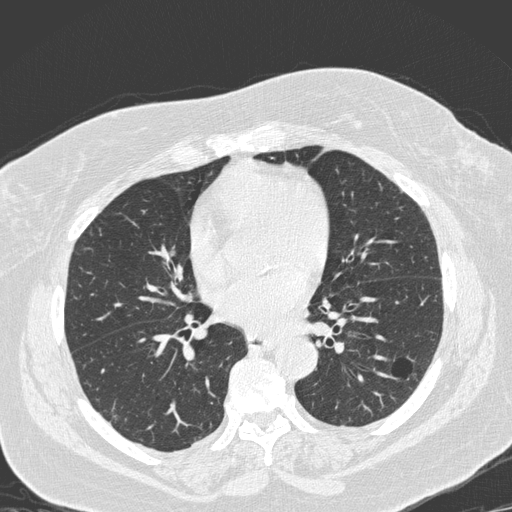
Slice 108/280 of a chest CT, counting up from the lowest; image width 341 mm, slice thickness 1.00 mm. Two pulmonary nodules are outlined on this slice; from the image's left to its right: (1) Pulmonary nodule outlined by two of the four readers, one of them on this slice; box left=105, top=411, right=118, bottom=423 (the one reader's outline on this slice); longest diameter on this slice 9.8 mm. Ratings, median across the readers with their spread, for the whole nodule: texture 1/5 (non-solid), both readers agreeing; margin 2/5, both readers agreeing; sphericity 4/5 at the median of two readers, spread 3/5 (ovoid) to 5/5 (round); calcification absent from both readers; internal structure soft tissue, both readers agreeing; subtlety 2.5/5 at the median of two readers, spread 1–4; malignancy likelihood 2.5/5 at the median of two readers, spread 2–3. (2) Pulmonary nodule outlined by two of the four readers; box left=171, top=251, right=175, bottom=256 (the union of the readers' outlines on this slice); the two outlines give a longest diameter on this slice between 2.8 and 4.3 mm. Ratings across the readers, for the whole nodule: texture 5/5 (solid) from both readers; margin 5/5 (circumscribed) from both readers; sphericity from 4/5 to 5/5 (round) across the two readers; calcification absent, both readers agreeing; internal structure soft tissue from both readers; subtlety 3/5 from both readers; malignancy likelihood from 2/5 to 3/5 across the two readers. Scale key (1–5): texture non-solid→solid, margin indistinct→circumscribed, sphericity linear→round, subtlety extremely subtle→obvious, malignancy likelihood highly unlikely→highly suspicious of cancer. Box edges are in pixels from the top-left corner of the image.
Scan settings: 120 kVp, D reconstruction kernel.